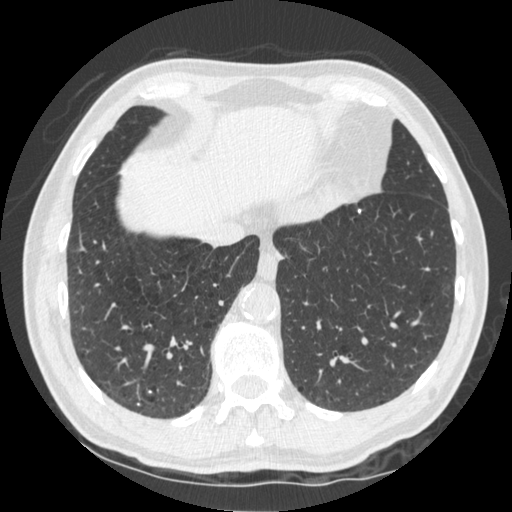
Chest CT, axial plane, 120 kVp, kernel STANDARD. Slice 136/535 from the bottom of the scan; thickness 1.25 mm; image width 340 mm.
Pulmonary nodule at left=148, top=390, right=152, bottom=394 (box = the union of the readers' outlines on this slice), outlined by two of the four readers; median longest diameter on this slice 3.0 mm (readers' outlines 3.0 mm). Median ratings and the readers' spread, for the whole nodule: texture 5/5 (solid), both readers agreeing; margin 5/5 (circumscribed), both readers agreeing; sphericity 5/5 (round), both readers agreeing; calcification solid calcification, both readers agreeing; internal structure soft tissue from both readers; subtlety 4.5/5 at the median of two readers, spread 4–5; malignancy likelihood 1/5 from both readers. Scale key (1–5): texture non-solid→solid, margin indistinct→circumscribed, sphericity linear→round, subtlety extremely subtle→obvious, malignancy likelihood highly unlikely→highly suspicious of cancer. Box edges are in pixels from the top-left corner of the image.